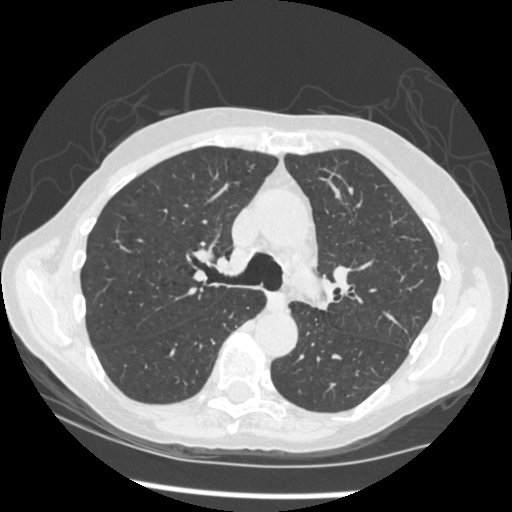
Axial slice 299 of 461 of a chest CT (slice 1 is the lowest), reconstructed with the STANDARD kernel at 120 kVp; 1.25 mm slice thickness and 330 mm image width.
This slice carries no reader outline of a nodule 3 mm or larger.